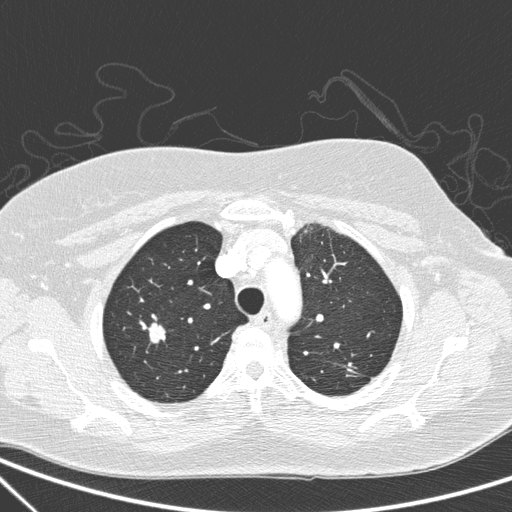
Slice 222/266 of a chest CT, counting up from the lowest; image width 342 mm, slice thickness 1.00 mm. Pulmonary nodule outlined by all four readers; box left=147, top=322, right=166, bottom=345 (the union of the readers' outlines on this slice); median longest diameter on this slice 14.4 mm (readers' outlines 14.2–15.4 mm). Median ratings and the readers' spread, for the whole nodule: texture 5/5 (solid) from all four readers; margin 3/5 at the median of four readers, spread 2/5 to 5/5 (circumscribed); median sphericity 4/5 (readers ranged 3/5 (ovoid) to 5/5 (round)); calcification absent, all four readers agreeing; internal structure soft tissue, all four readers agreeing; subtlety 5/5 from all four readers; malignancy likelihood 5/5 at the median of four readers, spread 2–5. Scale key (1–5): texture non-solid→solid, margin indistinct→circumscribed, sphericity linear→round, subtlety extremely subtle→obvious, malignancy likelihood highly unlikely→highly suspicious of cancer. Box edges are in pixels from the top-left corner of the image.
Scan settings: 120 kVp, D reconstruction kernel.